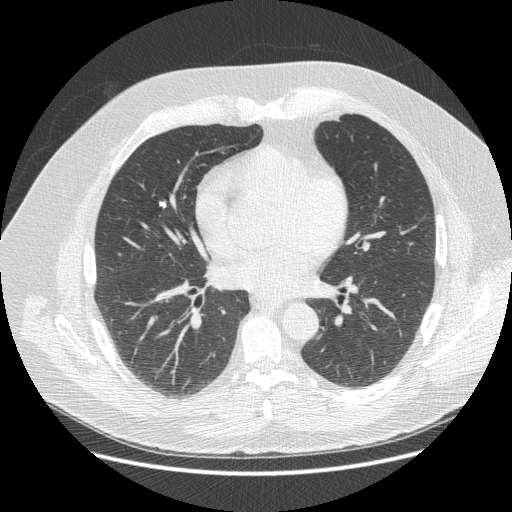
This is axial slice 246 of 477 (slice 1 is the lowest) of a chest CT; the image is 400 mm wide and the slice is 1.25 mm thick. Pulmonary nodule at left=159, top=201, right=167, bottom=208 (box = the union of the readers' outlines on this slice), outlined by all four readers; median longest diameter on this slice 5.5 mm (readers' outlines 3.9–6.7 mm). Median ratings and the readers' spread, for the whole nodule: median texture 5/5 (solid) (readers ranged 4/5 to 5/5 (solid)); median margin 5/5 (circumscribed) (readers ranged 4/5 to 5/5 (circumscribed)); sphericity 3/5 (ovoid) at the median of four readers, spread 2/5 to 4/5; calcification: solid calcification (three), absent (one); internal structure soft tissue from all four readers; subtlety 5/5 from all four readers; median malignancy likelihood 1/5 (readers ranged 1–4). Scale key (1–5): texture non-solid→solid, margin indistinct→circumscribed, sphericity linear→round, subtlety extremely subtle→obvious, malignancy likelihood highly unlikely→highly suspicious of cancer. Box edges are in pixels from the top-left corner of the image.
Acquired at 120 kVp and reconstructed with the STANDARD kernel.